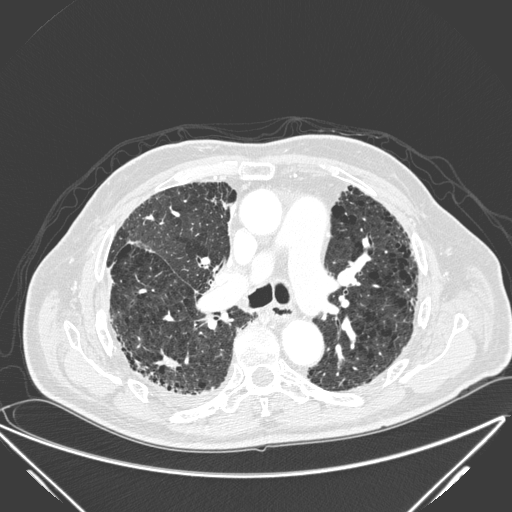
Axial chest CT slice 145 of 278 (counted from the lowest slice); tube voltage 120 kVp, convolution kernel D; slices 1.00 mm thick, image width 416 mm.
Pulmonary nodule, outlined by all four readers. Box on this slice left=152, top=349, right=181, bottom=372, the union of the readers' outlines on this slice; longest diameter on this slice 18.6 mm on average over the four outlines (10.4–23.7 mm). The readers' prevailing ratings and who disagreed, for the whole nodule: texture 5/5 (solid) from all four readers; margin split among the readers: 1/5 (indistinct) (one), 2/5 (one), 3/5 (one), 5/5 (circumscribed) (one); sphericity 2/5 by three of four readers; the rest gave 5/5 (round) (one); calcification absent from all four readers; internal structure soft tissue from all four readers; subtlety split among the readers: 4/5 (two), 5/5 (two); malignancy likelihood 5/5 by two of four readers; the rest gave 3/5 (one), 4/5 (one). Scale key (1–5): texture non-solid→solid, margin indistinct→circumscribed, sphericity linear→round, subtlety extremely subtle→obvious, malignancy likelihood highly unlikely→highly suspicious of cancer. Box edges are in pixels from the top-left corner of the image.